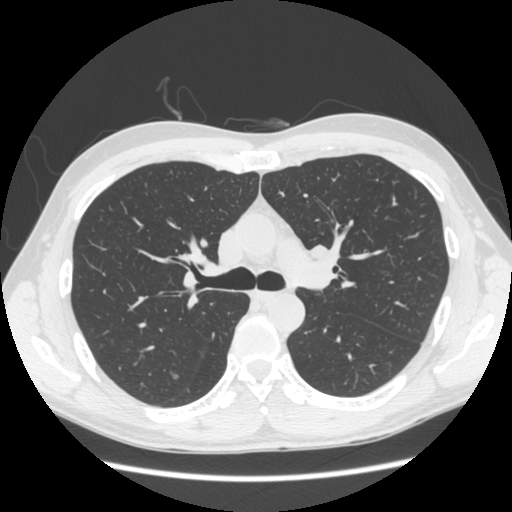
Slice 190/293 of a chest CT, counting up from the lowest; image width 353 mm, slice thickness 1.25 mm. Pulmonary nodule at left=170, top=371, right=179, bottom=380 (box = the union of the readers' outlines on this slice), outlined by three of the four readers; longest diameter on this slice 6.5 mm on average over the three outlines (5.3–7.9 mm). The readers' prevailing ratings and who disagreed, for the whole nodule: most readers (two of three) put texture at 2/5, others 1/5 (non-solid) (one); margin 3/5 by two of three readers; the rest gave 1/5 (indistinct) (one); sphericity 4/5 by two of three readers; the rest gave 3/5 (ovoid) (one); calcification absent from all three readers; internal structure soft tissue, all three readers agreeing; subtlety 2/5 by two of three readers; the rest gave 3/5 (one); malignancy likelihood 3/5 from all three readers. Scale key (1–5): texture non-solid→solid, margin indistinct→circumscribed, sphericity linear→round, subtlety extremely subtle→obvious, malignancy likelihood highly unlikely→highly suspicious of cancer. Box edges are in pixels from the top-left corner of the image.
Acquired at 120 kVp and reconstructed with the STANDARD kernel.